Chest CT, axial plane, 140 kVp, kernel BONE. Slice 78/132 from the bottom of the scan; thickness 2.50 mm; image width 330 mm.
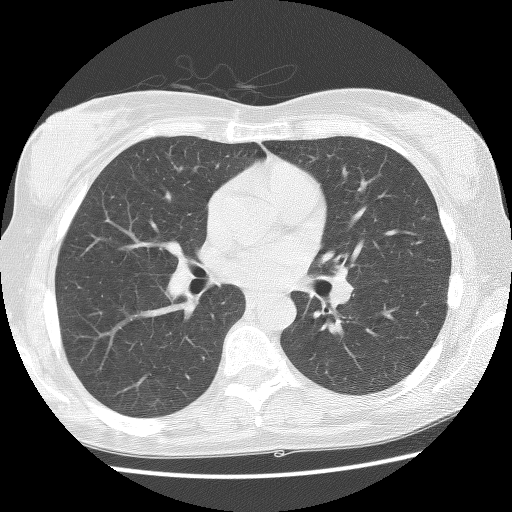
No nodule 3 mm or larger was outlined here by any reader.